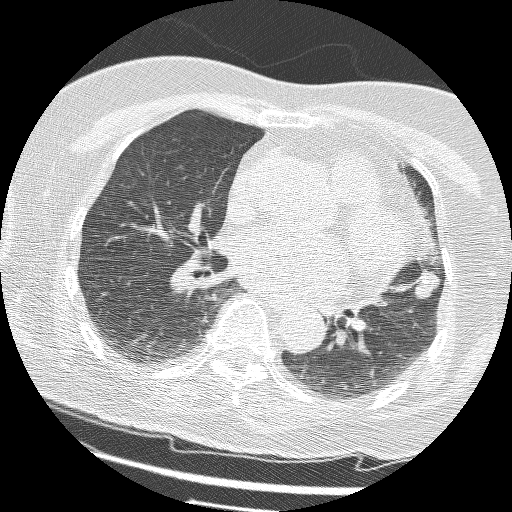
This is axial slice 67 of 161 (slice 1 is the lowest) of a chest CT; the image is 281 mm wide and the slice is 1.25 mm thick. Pulmonary nodule, outlined by all four readers. Box on this slice left=414, top=270, right=440, bottom=299, the union of the readers' outlines on this slice; longest diameter on this slice 16.6 mm on average over the four outlines (16.1–17.2 mm). Ratings, by the readers' most common answer with dissent counted, for the whole nodule: texture 5/5 (solid), all four readers agreeing; margin 4/5 by two of four readers; the rest gave 3/5 (one), 5/5 (circumscribed) (one); most readers (three of four) put sphericity at 3/5 (ovoid), others 4/5 (one); calcification absent, all four readers agreeing; internal structure soft tissue from all four readers; subtlety 5/5 from all four readers; malignancy likelihood 5/5, all four readers agreeing. Scale key (1–5): texture non-solid→solid, margin indistinct→circumscribed, sphericity linear→round, subtlety extremely subtle→obvious, malignancy likelihood highly unlikely→highly suspicious of cancer. Box edges are in pixels from the top-left corner of the image.
Scan settings: 120 kVp, BONE reconstruction kernel.